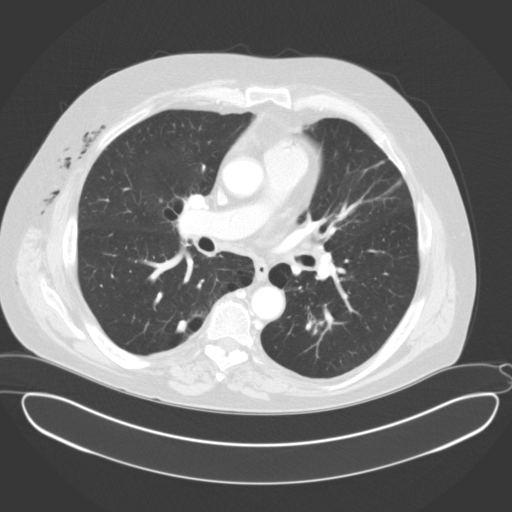
Axial slice 101 of 153 of a chest CT (slice 1 is the lowest), reconstructed with the B31f kernel at 120 kVp; 3.00 mm slice thickness and 428 mm image width.
Pulmonary nodule, outlined by two of the four readers. Box on this slice left=177, top=321, right=187, bottom=332, the union of the readers' outlines on this slice; median longest diameter on this slice 10.8 mm (readers' outlines 10.6–10.9 mm). Median ratings and the readers' spread, for the whole nodule: texture 5/5 (solid), both readers agreeing; margin 4/5 from both readers; sphericity 3/5 (ovoid), both readers agreeing; calcification absent, both readers agreeing; internal structure soft tissue, both readers agreeing; subtlety 4/5 from both readers; median malignancy likelihood 2/5 (readers ranged 1–3). Scale key (1–5): texture non-solid→solid, margin indistinct→circumscribed, sphericity linear→round, subtlety extremely subtle→obvious, malignancy likelihood highly unlikely→highly suspicious of cancer. Box edges are in pixels from the top-left corner of the image.